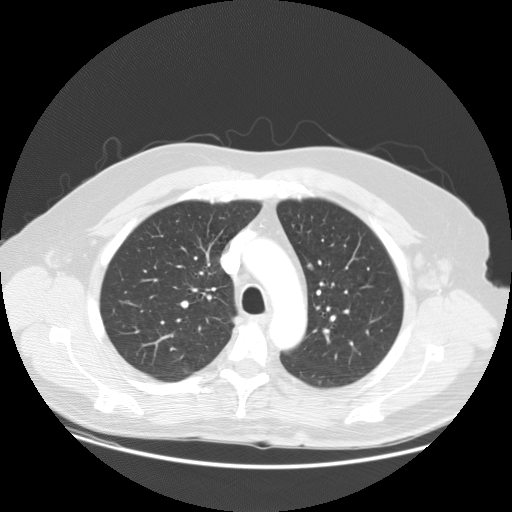
Axial chest CT slice 80 of 115 (counted from the lowest slice); tube voltage 120 kVp, convolution kernel STANDARD; slices 2.50 mm thick, image width 420 mm.
Pulmonary nodule outlined by all four readers; box left=307, top=263, right=314, bottom=271 (the union of the readers' outlines on this slice); longest diameter on this slice 5.9–7.7 mm across the four outlines. Ratings across the readers, for the whole nodule: texture 5/5 (solid) from all four readers; margin from 4/5 to 5/5 (circumscribed) across the four readers; sphericity from 3/5 (ovoid) to 4/5 across the four readers; calcification absent from all four readers; internal structure soft tissue, all four readers agreeing; subtlety rated between 3 and 4 out of 5 by the four readers; malignancy likelihood from 2/5 to 3/5 across the four readers. Scale key (1–5): texture non-solid→solid, margin indistinct→circumscribed, sphericity linear→round, subtlety extremely subtle→obvious, malignancy likelihood highly unlikely→highly suspicious of cancer. Box edges are in pixels from the top-left corner of the image.